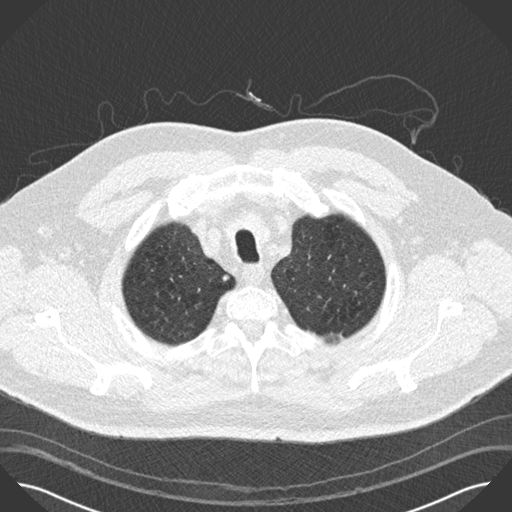
This is axial slice 178 of 199 (slice 1 is the lowest) of a chest CT; the image is 390 mm wide and the slice is 2.00 mm thick. Pulmonary nodule outlined by two of the four readers; box left=221, top=274, right=229, bottom=281 (the union of the readers' outlines on this slice); longest diameter on this slice 4.3–7.0 mm across the two outlines. The readers' ratings, as ranges where they differ, for the whole nodule: texture 5/5 (solid), both readers agreeing; margin 5/5 (circumscribed), both readers agreeing; sphericity from 3/5 (ovoid) to 5/5 (round) across the two readers; calcification split among the readers: absent (one), non-central calcification (one); internal structure soft tissue from both readers; subtlety from 4/5 to 5/5 across the two readers; malignancy likelihood 2/5, both readers agreeing. Scale key (1–5): texture non-solid→solid, margin indistinct→circumscribed, sphericity linear→round, subtlety extremely subtle→obvious, malignancy likelihood highly unlikely→highly suspicious of cancer. Box edges are in pixels from the top-left corner of the image.
Scan settings: 120 kVp, B30f reconstruction kernel.